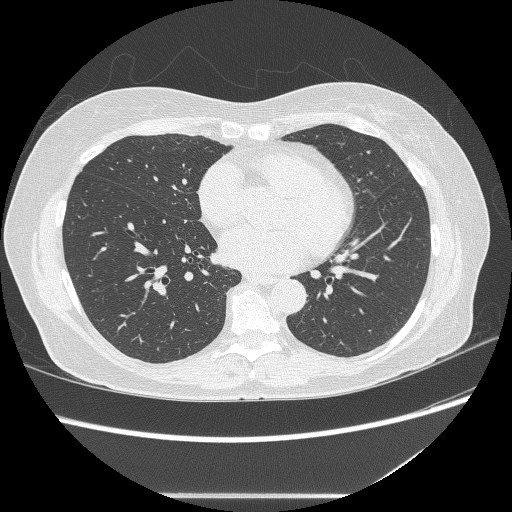
Chest CT, axial plane, 120 kVp, kernel BONE. Slice 116/236 from the bottom of the scan; thickness 1.25 mm; image width 360 mm.
No nodule of 3 mm or larger was outlined by any of the four readers on this slice.